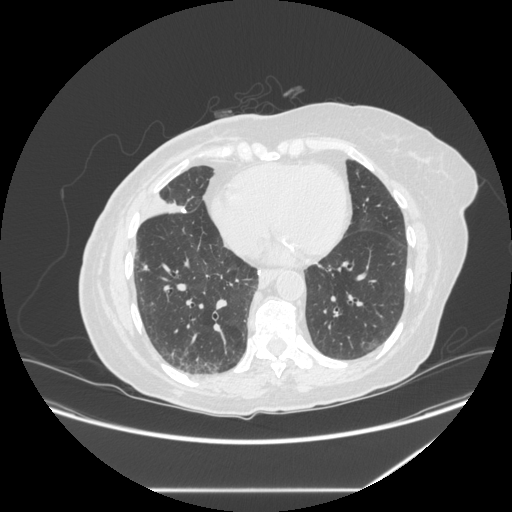
This is axial slice 123 of 281 (slice 1 is the lowest) of a chest CT; the image is 418 mm wide and the slice is 1.25 mm thick. Pulmonary nodule outlined by all four readers; box left=142, top=264, right=148, bottom=271 (the union of the readers' outlines on this slice); median longest diameter on this slice 5.4 mm (readers' outlines 4.4–6.4 mm). Ratings, median across the readers with their spread, for the whole nodule: texture 5/5 (solid), all four readers agreeing; margin 5/5 (circumscribed) at the median of four readers, spread 4/5 to 5/5 (circumscribed); median sphericity 4.5/5 (readers ranged 3/5 (ovoid) to 5/5 (round)); calcification: central calcification (three), absent (one); internal structure soft tissue from all four readers; subtlety 4/5 at the median of four readers, spread 1–5; median malignancy likelihood 1/5 (readers ranged 1–3). Scale key (1–5): texture non-solid→solid, margin indistinct→circumscribed, sphericity linear→round, subtlety extremely subtle→obvious, malignancy likelihood highly unlikely→highly suspicious of cancer. Box edges are in pixels from the top-left corner of the image.
Acquired at 120 kVp and reconstructed with the STANDARD kernel.